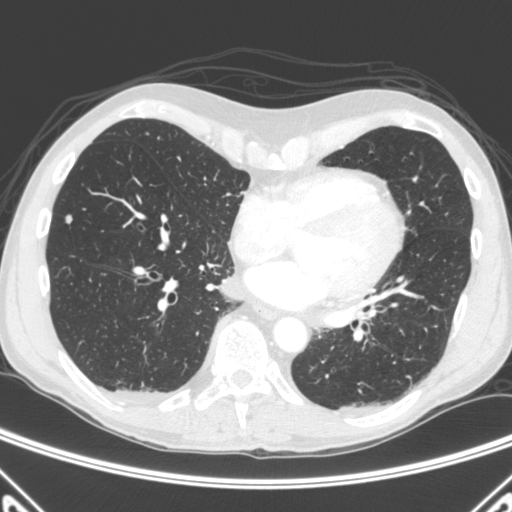
Chest CT, axial plane, 120 kVp, kernel C. Slice 164/445 from the bottom of the scan; thickness 1.50 mm; image width 346 mm.
Pulmonary nodule outlined by all four readers; box left=65, top=214, right=73, bottom=224 (the union of the readers' outlines on this slice); median longest diameter on this slice 6.5 mm (readers' outlines 5.1–6.8 mm). Median ratings and the readers' spread, for the whole nodule: texture 5/5 (solid) at the median of four readers, spread 1/5 (non-solid) to 5/5 (solid); median margin 4.5/5 (readers ranged 4/5 to 5/5 (circumscribed)); sphericity 4/5 from all four readers; calcification absent, all four readers agreeing; internal structure soft tissue from all four readers; subtlety 5/5, all four readers agreeing; malignancy likelihood 3/5 at the median of four readers, spread 3–4. Scale key (1–5): texture non-solid→solid, margin indistinct→circumscribed, sphericity linear→round, subtlety extremely subtle→obvious, malignancy likelihood highly unlikely→highly suspicious of cancer. Box edges are in pixels from the top-left corner of the image.